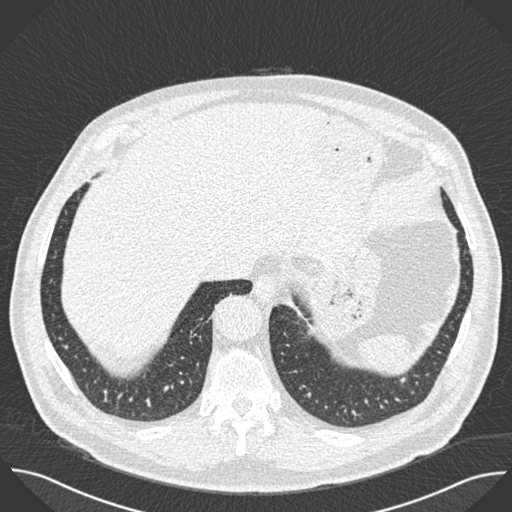
Axial chest CT slice 163 of 493 (counted from the lowest slice); 0.75 mm thick, image width 390 mm. Pulmonary nodule, outlined by one of the four readers. Box on this slice left=400, top=377, right=407, bottom=383, that reader's outline on this slice; longest diameter on this slice 5.9 mm. Ratings by that reader, for the whole nodule: texture 5/5 (solid); margin 4/5; sphericity 4/5; calcification absent; internal structure soft tissue; subtlety 3/5; malignancy likelihood 3/5. Scale key (1–5): texture non-solid→solid, margin indistinct→circumscribed, sphericity linear→round, subtlety extremely subtle→obvious, malignancy likelihood highly unlikely→highly suspicious of cancer. Box edges are in pixels from the top-left corner of the image.
Acquired at 120 kVp and reconstructed with the B30f kernel.